Chest CT, axial plane, 130 kVp, kernel B31s. Slice 90/122 from the bottom of the scan; thickness 3.00 mm; image width 342 mm.
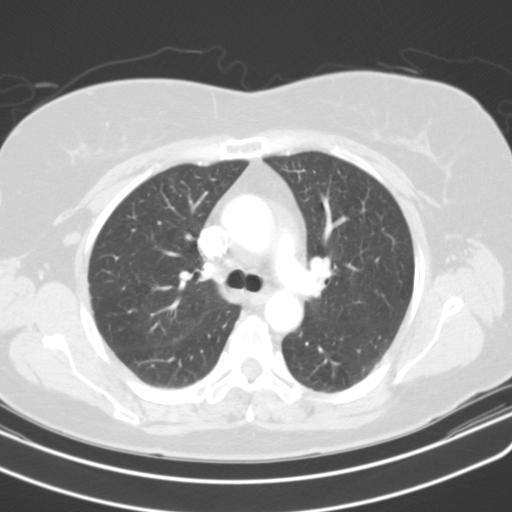
None of the four readers outlined a nodule of 3 mm or more on this slice.